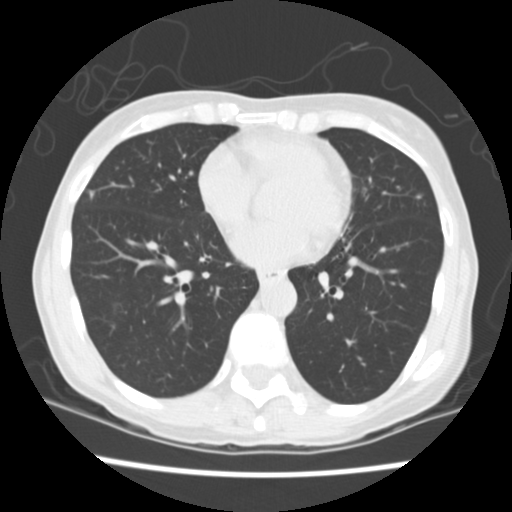
Axial slice 68 of 163 of a chest CT (slice 1 is the lowest), reconstructed with the STANDARD kernel at 120 kVp; 2.50 mm slice thickness and 300 mm image width.
Pulmonary nodule at left=88, top=190, right=96, bottom=200 (box = the union of the readers' outlines on this slice), outlined by three of the four readers; longest diameter on this slice 5.6 mm on average over the three outlines (4.2–6.3 mm). Ratings, by the readers' most common answer with dissent counted, for the whole nodule: texture split among the readers: 2/5 (one), 3/5 (part-solid) (one), 5/5 (solid) (one); margin 5/5 (circumscribed) by two of three readers; the rest gave 2/5 (one); sphericity 3/5 (ovoid) from all three readers; calcification absent, all three readers agreeing; internal structure soft tissue from all three readers; subtlety split among the readers: 2/5 (one), 3/5 (one), 5/5 (one); malignancy likelihood split among the readers: 2/5 (one), 3/5 (one), 4/5 (one). Scale key (1–5): texture non-solid→solid, margin indistinct→circumscribed, sphericity linear→round, subtlety extremely subtle→obvious, malignancy likelihood highly unlikely→highly suspicious of cancer. Box edges are in pixels from the top-left corner of the image.